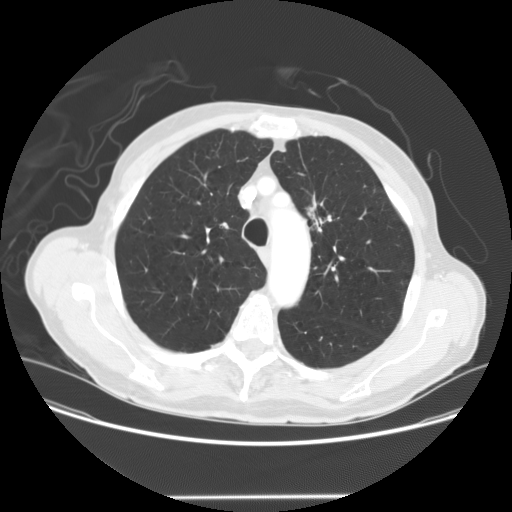
Axial chest CT slice 113 of 147 (counted from the lowest slice); 2.50 mm thick, image width 400 mm. Pulmonary nodule at left=304, top=197, right=326, bottom=231 (box = the union of the readers' outlines on this slice), outlined by all four readers; median longest diameter on this slice 18.9 mm (readers' outlines 11.2–27.5 mm). Ratings, median across the readers with their spread, for the whole nodule: median texture 4/5 (readers ranged 3/5 (part-solid) to 5/5 (solid)); margin 3.5/5 at the median of four readers, spread 2/5 to 5/5 (circumscribed); sphericity 3/5 (ovoid), all four readers agreeing; calcification absent, all four readers agreeing; internal structure soft tissue, all four readers agreeing; median subtlety 5/5 (readers ranged 4–5); median malignancy likelihood 4.5/5 (readers ranged 3–5). Scale key (1–5): texture non-solid→solid, margin indistinct→circumscribed, sphericity linear→round, subtlety extremely subtle→obvious, malignancy likelihood highly unlikely→highly suspicious of cancer. Box edges are in pixels from the top-left corner of the image.
Scan settings: 120 kVp, STANDARD reconstruction kernel.